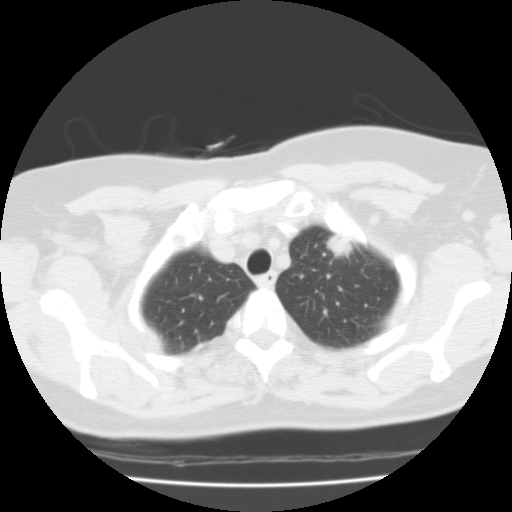
Slice 71/87 of a chest CT, counting up from the lowest; image width 333 mm, slice thickness 3.00 mm. Pulmonary nodule, outlined by all four readers. Box on this slice left=326, top=234, right=358, bottom=259, the union of the readers' outlines on this slice; longest diameter on this slice 17.9 mm on average over the four outlines (15.5–20.5 mm). The readers' prevailing ratings and who disagreed, for the whole nodule: most readers (three of four) put texture at 5/5 (solid), others 4/5 (one); margin 2/5 by two of four readers; the rest gave 4/5 (one), 5/5 (circumscribed) (one); sphericity 4/5 by three of four readers; the rest gave 3/5 (ovoid) (one); calcification split among the readers: non-central calcification (two), absent (two); internal structure soft tissue from all four readers; subtlety 5/5 from all four readers; malignancy likelihood 5/5 by two of four readers; the rest gave 3/5 (one), 4/5 (one). Scale key (1–5): texture non-solid→solid, margin indistinct→circumscribed, sphericity linear→round, subtlety extremely subtle→obvious, malignancy likelihood highly unlikely→highly suspicious of cancer. Box edges are in pixels from the top-left corner of the image.
Acquired at 135 kVp and reconstructed with the FC01 kernel.